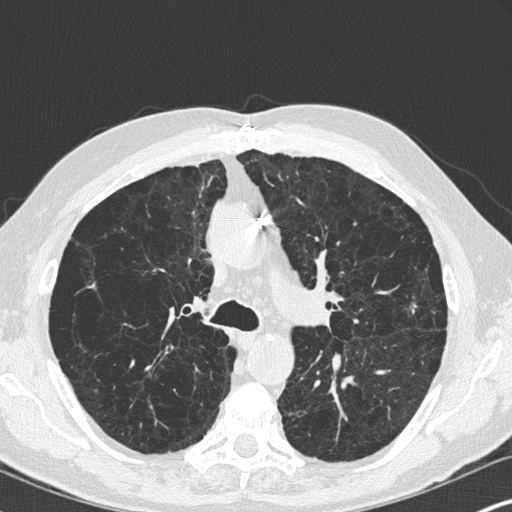
Chest CT, axial plane, 120 kVp, kernel B45f. Slice 212/347 from the bottom of the scan; thickness 1.00 mm; image width 320 mm.
Two pulmonary nodules on this slice, listed from the image's left to its right. (1) Pulmonary nodule at left=88, top=283, right=95, bottom=288 (box = the union of the readers' outlines on this slice), outlined by two of the four readers; median longest diameter on this slice 4.0 mm (readers' outlines 2.7–5.4 mm). Ratings, median across the readers with their spread, for the whole nodule: texture 5/5 (solid) from both readers; median margin 4/5 (readers ranged 3/5 to 5/5 (circumscribed)); sphericity 2/5, both readers agreeing; calcification absent, both readers agreeing; internal structure soft tissue from both readers; subtlety 3/5, both readers agreeing; malignancy likelihood 2.5/5 at the median of two readers, spread 2–3. (2) Pulmonary nodule at left=412, top=309, right=415, bottom=313 (box = that reader's outline on this slice), outlined by one of the four readers; longest diameter on this slice 2.8 mm. Ratings by that reader, for the whole nodule: texture 5/5 (solid); margin 4/5; sphericity 4/5; calcification absent; internal structure soft tissue; subtlety 5/5; malignancy likelihood 2/5. Scale key (1–5): texture non-solid→solid, margin indistinct→circumscribed, sphericity linear→round, subtlety extremely subtle→obvious, malignancy likelihood highly unlikely→highly suspicious of cancer. Box edges are in pixels from the top-left corner of the image.